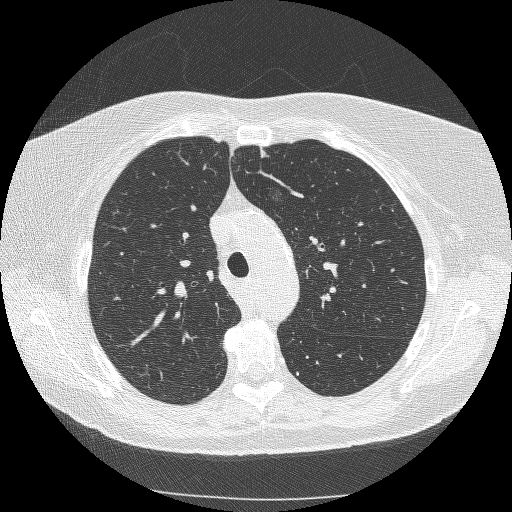
Chest CT, axial plane, 120 kVp, kernel BONE. Slice 196/253 from the bottom of the scan; thickness 1.25 mm; image width 320 mm.
Two pulmonary nodules on this slice, listed from the image's left to its right. (1) Pulmonary nodule outlined by one of the four readers; box left=261, top=152, right=266, bottom=157 (that reader's outline on this slice); longest diameter on this slice 4.0 mm. Ratings by that reader, for the whole nodule: texture 5/5 (solid); margin 4/5; sphericity 2/5; calcification absent; internal structure soft tissue; subtlety 3/5; malignancy likelihood 3/5. (2) Pulmonary nodule outlined by two of the four readers; box left=264, top=182, right=285, bottom=208 (the union of the readers' outlines on this slice); longest diameter on this slice 10.9–17.8 mm across the two outlines. The readers' ratings, as ranges where they differ, for the whole nodule: texture 1/5 (non-solid), both readers agreeing; margin from 1/5 (indistinct) to 2/5 across the two readers; sphericity from 3/5 (ovoid) to 4/5 across the two readers; calcification absent from both readers; internal structure soft tissue from both readers; subtlety rated between 1 and 3 out of 5 by the two readers; malignancy likelihood rated between 3 and 4 out of 5 by the two readers. Scale key (1–5): texture non-solid→solid, margin indistinct→circumscribed, sphericity linear→round, subtlety extremely subtle→obvious, malignancy likelihood highly unlikely→highly suspicious of cancer. Box edges are in pixels from the top-left corner of the image.